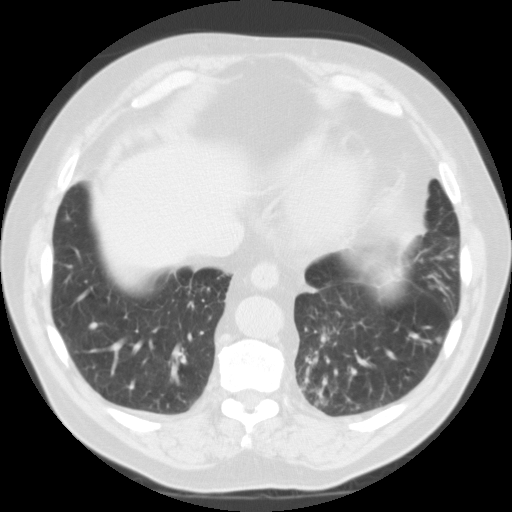
Axial slice 39 of 115 of a chest CT (slice 1 is the lowest), reconstructed with the FC01 kernel at 135 kVp; 3.00 mm slice thickness and 369 mm image width.
Pulmonary nodule outlined by two of the four readers; box left=436, top=336, right=442, bottom=343 (the union of the readers' outlines on this slice); longest diameter on this slice 4.8–6.2 mm across the two outlines. Ratings across the readers, for the whole nodule: texture from 3/5 (part-solid) to 4/5 across the two readers; margin from 3/5 to 4/5 across the two readers; sphericity from 3/5 (ovoid) to 4/5 across the two readers; calcification absent, both readers agreeing; internal structure soft tissue, both readers agreeing; subtlety 4/5 from both readers; malignancy likelihood rated between 2 and 3 out of 5 by the two readers. Scale key (1–5): texture non-solid→solid, margin indistinct→circumscribed, sphericity linear→round, subtlety extremely subtle→obvious, malignancy likelihood highly unlikely→highly suspicious of cancer. Box edges are in pixels from the top-left corner of the image.